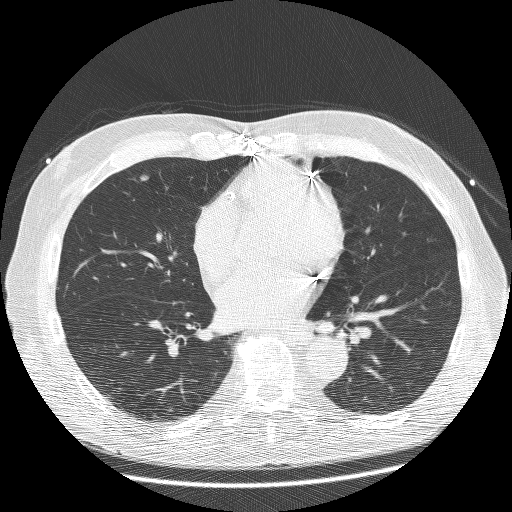
One axial slice (109 of 260, counting up from the lowest) of a chest CT acquired at 120 kVp with the BONE kernel; the image is 360 mm wide and the slice is 1.25 mm thick.
Pulmonary nodule, outlined by all four readers. Box on this slice left=139, top=173, right=149, bottom=182, the union of the readers' outlines on this slice; longest diameter on this slice 7.0 mm on average over the four outlines (6.5–7.9 mm). The readers' prevailing ratings and who disagreed, for the whole nodule: texture 5/5 (solid), all four readers agreeing; margin split among the readers: 4/5 (two), 5/5 (circumscribed) (two); sphericity 4/5 by two of four readers; the rest gave 3/5 (ovoid) (one), 5/5 (round) (one); calcification absent, all four readers agreeing; internal structure soft tissue from all four readers; most readers (three of four) put subtlety at 5/5, others 4/5 (one); malignancy likelihood 2/5 by two of four readers; the rest gave 3/5 (one), 5/5 (one). Scale key (1–5): texture non-solid→solid, margin indistinct→circumscribed, sphericity linear→round, subtlety extremely subtle→obvious, malignancy likelihood highly unlikely→highly suspicious of cancer. Box edges are in pixels from the top-left corner of the image.